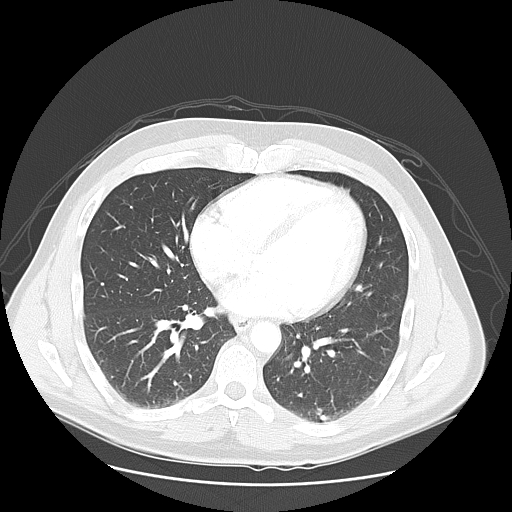
Axial chest CT slice 52 of 119 (counted from the lowest slice); 2.50 mm thick, image width 380 mm. Pulmonary nodule, outlined by all four readers. Box on this slice left=320, top=414, right=327, bottom=421, the union of the readers' outlines on this slice; longest diameter on this slice 4.6 mm on average over the four outlines (3.1–5.7 mm). Ratings, by the readers' most common answer with dissent counted, for the whole nodule: texture 5/5 (solid), all four readers agreeing; margin 5/5 (circumscribed) by three of four readers; the rest gave 4/5 (one); sphericity 3/5 (ovoid) by two of four readers; the rest gave 4/5 (one), 5/5 (round) (one); calcification solid calcification by three of four readers, absent (one); internal structure soft tissue from all four readers; subtlety 5/5 by three of four readers; the rest gave 3/5 (one); most readers (three of four) put malignancy likelihood at 1/5, others 3/5 (one). Scale key (1–5): texture non-solid→solid, margin indistinct→circumscribed, sphericity linear→round, subtlety extremely subtle→obvious, malignancy likelihood highly unlikely→highly suspicious of cancer. Box edges are in pixels from the top-left corner of the image.
Acquired at 120 kVp and reconstructed with the LUNG kernel.